Axial slice 60 of 127 of a chest CT (slice 1 is the lowest), reconstructed with the STANDARD kernel at 120 kVp; 2.50 mm slice thickness and 380 mm image width.
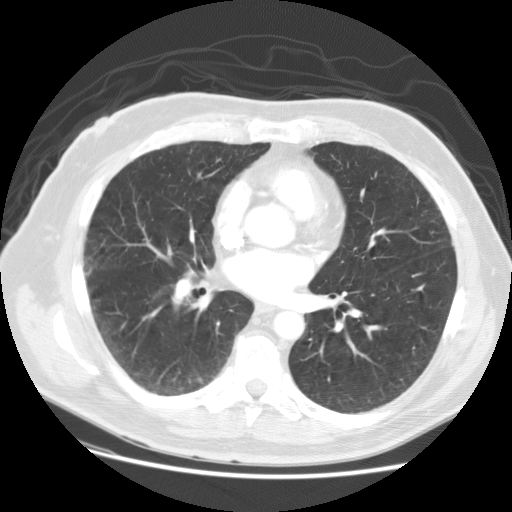
No nodule 3 mm or larger was outlined here by any reader.